Axial slice 74 of 244 of a chest CT (slice 1 is the lowest), reconstructed with the BONE kernel at 120 kVp; 1.25 mm slice thickness and 345 mm image width.
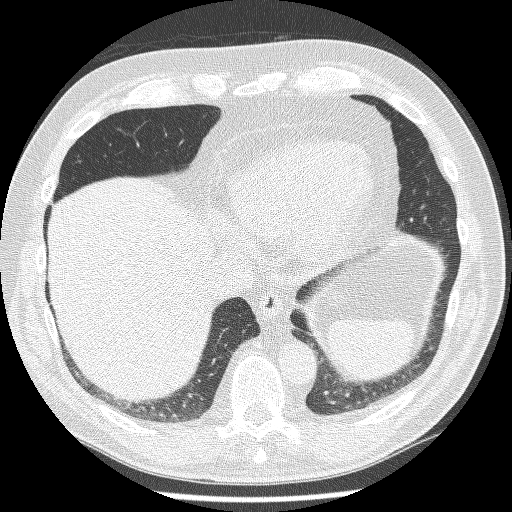
Pulmonary nodule outlined by three of the four readers; box left=429, top=346, right=434, bottom=350 (the union of the readers' outlines on this slice); longest diameter on this slice 3.3 mm on average over the three outlines (2.9–3.8 mm). The readers' prevailing ratings and who disagreed, for the whole nodule: texture 4/5 by two of three readers; the rest gave 5/5 (solid) (one); margin split among the readers: 2/5 (one), 4/5 (one), 5/5 (circumscribed) (one); sphericity split among the readers: 3/5 (ovoid) (one), 4/5 (one), 5/5 (round) (one); calcification absent from all three readers; internal structure soft tissue, all three readers agreeing; subtlety split among the readers: 1/5 (one), 2/5 (one), 3/5 (one); most readers (two of three) put malignancy likelihood at 3/5, others 2/5 (one). Scale key (1–5): texture non-solid→solid, margin indistinct→circumscribed, sphericity linear→round, subtlety extremely subtle→obvious, malignancy likelihood highly unlikely→highly suspicious of cancer. Box edges are in pixels from the top-left corner of the image.